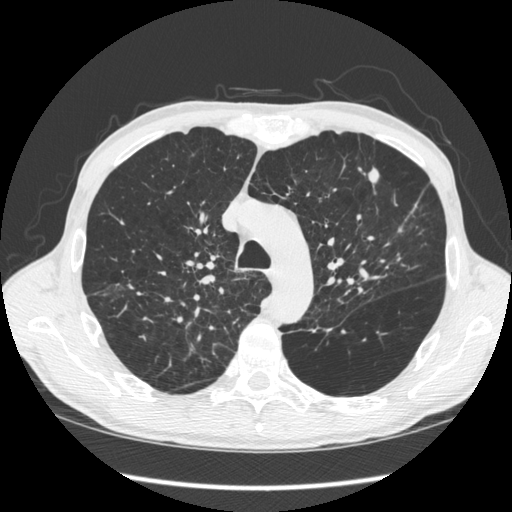
Axial slice 417 of 583 of a chest CT (slice 1 is the lowest), reconstructed with the STANDARD kernel at 120 kVp; 1.25 mm slice thickness and 360 mm image width.
Pulmonary nodule at left=367, top=167, right=380, bottom=184 (box = the union of the readers' outlines on this slice), outlined by all four readers; median longest diameter on this slice 11.5 mm (readers' outlines 8.9–12.3 mm). Median ratings and the readers' spread, for the whole nodule: texture 5/5 (solid) from all four readers; margin 4.5/5 at the median of four readers, spread 3/5 to 5/5 (circumscribed); median sphericity 3/5 (ovoid) (readers ranged 2/5 to 5/5 (round)); calcification absent, all four readers agreeing; internal structure soft tissue, all four readers agreeing; median subtlety 4.5/5 (readers ranged 3–5); median malignancy likelihood 4.5/5 (readers ranged 2–5). Scale key (1–5): texture non-solid→solid, margin indistinct→circumscribed, sphericity linear→round, subtlety extremely subtle→obvious, malignancy likelihood highly unlikely→highly suspicious of cancer. Box edges are in pixels from the top-left corner of the image.